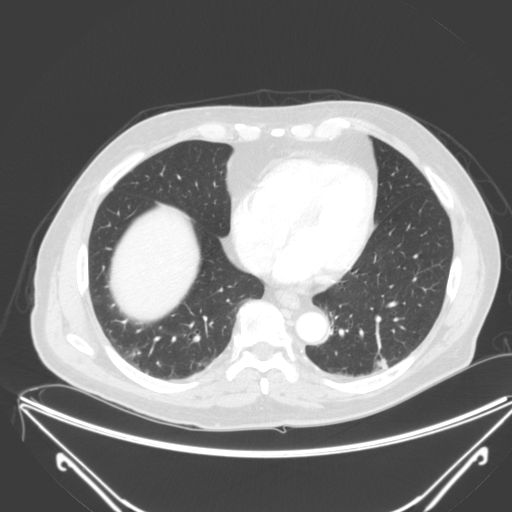
One axial slice (76 of 250, counting up from the lowest) of a chest CT acquired at 120 kVp with the B kernel; the image is 427 mm wide and the slice is 2.00 mm thick.
Pulmonary nodule at left=376, top=359, right=389, bottom=371 (box = the union of the readers' outlines on this slice), outlined by all four readers; median longest diameter on this slice 12.0 mm (readers' outlines 9.7–12.0 mm). Median ratings and the readers' spread, for the whole nodule: texture 4.5/5 at the median of four readers, spread 4/5 to 5/5 (solid); median margin 3/5 (readers ranged 2/5 to 4/5); sphericity 3/5 (ovoid) at the median of four readers, spread 3/5 (ovoid) to 5/5 (round); calcification absent, all four readers agreeing; internal structure soft tissue from all four readers; subtlety 5/5 from all four readers; malignancy likelihood 3.5/5 at the median of four readers, spread 3–5. Scale key (1–5): texture non-solid→solid, margin indistinct→circumscribed, sphericity linear→round, subtlety extremely subtle→obvious, malignancy likelihood highly unlikely→highly suspicious of cancer. Box edges are in pixels from the top-left corner of the image.